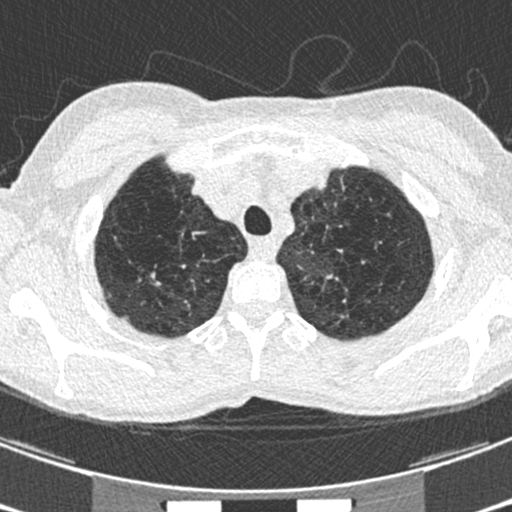
Axial chest CT slice 551 of 633 (counted from the lowest slice); tube voltage 120 kVp, convolution kernel B30f; slices 0.60 mm thick, image width 277 mm.
Pulmonary nodule, outlined by one of the four readers. Box on this slice left=108, top=293, right=112, bottom=298, that reader's outline on this slice; longest diameter on this slice 3.2 mm. That reader's ratings, for the whole nodule: texture 3/5 (part-solid); margin 1/5 (indistinct); sphericity 4/5; calcification absent; internal structure soft tissue; subtlety 4/5; malignancy likelihood 3/5. Scale key (1–5): texture non-solid→solid, margin indistinct→circumscribed, sphericity linear→round, subtlety extremely subtle→obvious, malignancy likelihood highly unlikely→highly suspicious of cancer. Box edges are in pixels from the top-left corner of the image.